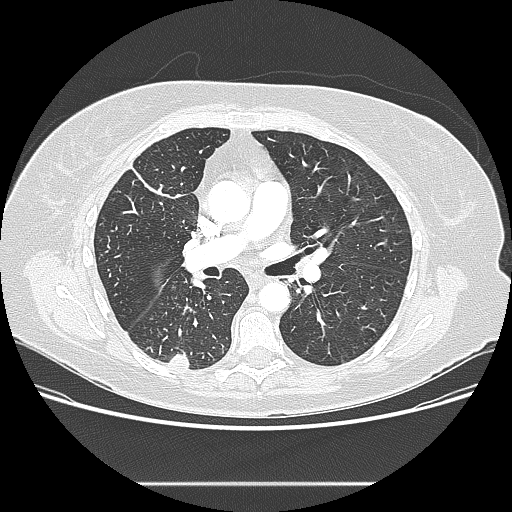
One axial slice (137 of 238, counting up from the lowest) of a chest CT acquired at 120 kVp with the LUNG kernel; the image is 380 mm wide and the slice is 1.25 mm thick.
Pulmonary nodule at left=169, top=353, right=190, bottom=370 (box = the union of the readers' outlines on this slice), outlined by all four readers; median longest diameter on this slice 15.4 mm (readers' outlines 14.8–15.9 mm). Ratings, median across the readers with their spread, for the whole nodule: texture 5/5 (solid) from all four readers; margin 5/5 (circumscribed) at the median of four readers, spread 4/5 to 5/5 (circumscribed); median sphericity 5/5 (round) (readers ranged 3/5 (ovoid) to 5/5 (round)); calcification absent from all four readers; internal structure soft tissue, all four readers agreeing; median subtlety 4.5/5 (readers ranged 3–5); median malignancy likelihood 3/5 (readers ranged 2–4). Scale key (1–5): texture non-solid→solid, margin indistinct→circumscribed, sphericity linear→round, subtlety extremely subtle→obvious, malignancy likelihood highly unlikely→highly suspicious of cancer. Box edges are in pixels from the top-left corner of the image.